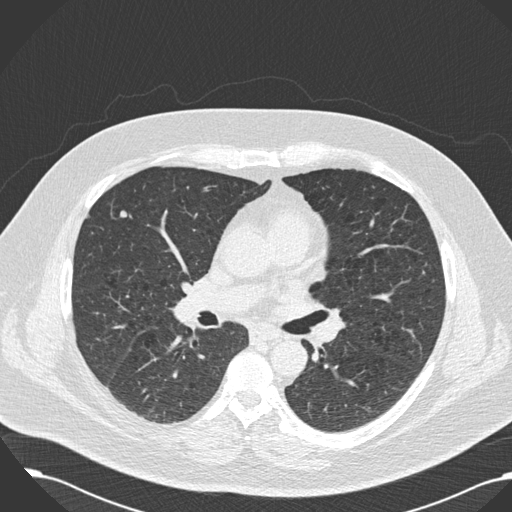
Axial chest CT slice 96 of 181 (counted from the lowest slice); 2.00 mm thick, image width 390 mm. Pulmonary nodule outlined by three of the four readers; box left=119, top=210, right=127, bottom=218 (the union of the readers' outlines on this slice); median longest diameter on this slice 6.6 mm (readers' outlines 5.1–7.0 mm). Median ratings and the readers' spread, for the whole nodule: texture 5/5 (solid) at the median of three readers, spread 4/5 to 5/5 (solid); margin 5/5 (circumscribed) at the median of three readers, spread 4/5 to 5/5 (circumscribed); median sphericity 4/5 (readers ranged 4/5 to 5/5 (round)); calcification absent, all three readers agreeing; internal structure soft tissue, all three readers agreeing; subtlety 4/5 from all three readers; median malignancy likelihood 3/5 (readers ranged 2–3). Scale key (1–5): texture non-solid→solid, margin indistinct→circumscribed, sphericity linear→round, subtlety extremely subtle→obvious, malignancy likelihood highly unlikely→highly suspicious of cancer. Box edges are in pixels from the top-left corner of the image.
Acquired at 120 kVp and reconstructed with the B30f kernel.